Axial slice 369 of 541 of a chest CT (slice 1 is the lowest), reconstructed with the STANDARD kernel at 120 kVp; 1.25 mm slice thickness and 300 mm image width.
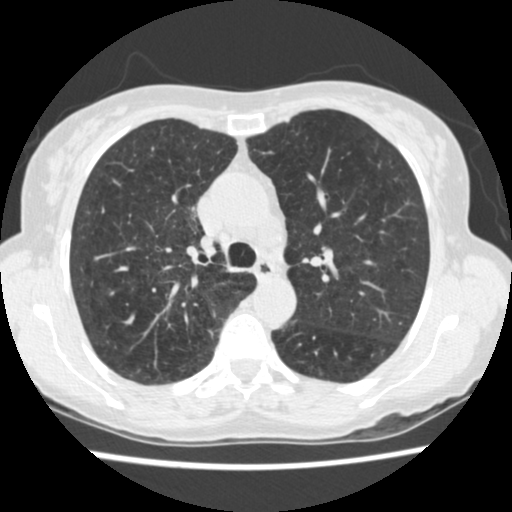
Pulmonary nodule, outlined by all four readers, two of them on this slice. Box on this slice left=376, top=164, right=380, bottom=169, the union of the readers' outlines on this slice; median longest diameter on this slice 2.7 mm (readers' outlines 1.7–3.8 mm). Ratings, median across the readers with their spread, for the whole nodule: texture 5/5 (solid) at the median of four readers, spread 4/5 to 5/5 (solid); median margin 4/5 (readers ranged 4/5 to 5/5 (circumscribed)); median sphericity 3/5 (ovoid) (readers ranged 2/5 to 5/5 (round)); calcification: absent (three), central calcification (one); internal structure soft tissue from all four readers; subtlety 3.5/5 at the median of four readers, spread 3–5; median malignancy likelihood 2.5/5 (readers ranged 1–4). Scale key (1–5): texture non-solid→solid, margin indistinct→circumscribed, sphericity linear→round, subtlety extremely subtle→obvious, malignancy likelihood highly unlikely→highly suspicious of cancer. Box edges are in pixels from the top-left corner of the image.